Chest CT, axial plane, 120 kVp, kernel STANDARD. Slice 240/497 from the bottom of the scan; thickness 1.25 mm; image width 360 mm.
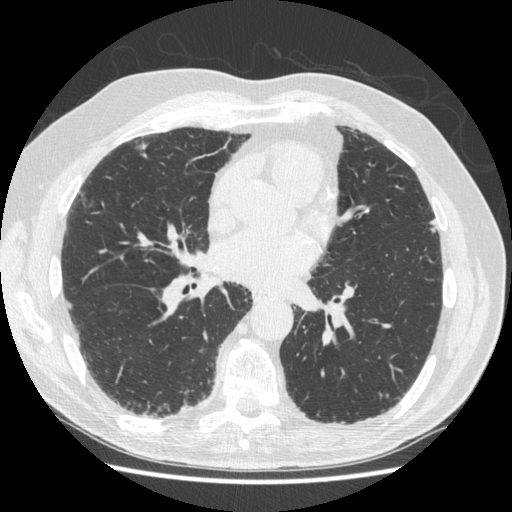
Pulmonary nodule at left=134, top=141, right=150, bottom=158 (box = the union of the readers' outlines on this slice), outlined by all four readers; longest diameter on this slice 8.9 mm on average over the four outlines (6.3–12.5 mm). The readers' prevailing ratings and who disagreed, for the whole nodule: texture 5/5 (solid) by three of four readers; the rest gave 1/5 (non-solid) (one); margin 3/5 by two of four readers; the rest gave 2/5 (one), 4/5 (one); sphericity 3/5 (ovoid) by two of four readers; the rest gave 4/5 (one), 5/5 (round) (one); calcification absent, all four readers agreeing; internal structure soft tissue from all four readers; subtlety 4/5 by two of four readers; the rest gave 1/5 (one), 5/5 (one); malignancy likelihood 3/5 by two of four readers; the rest gave 2/5 (one), 4/5 (one). Scale key (1–5): texture non-solid→solid, margin indistinct→circumscribed, sphericity linear→round, subtlety extremely subtle→obvious, malignancy likelihood highly unlikely→highly suspicious of cancer. Box edges are in pixels from the top-left corner of the image.